Axial chest CT slice 371 of 465 (counted from the lowest slice); tube voltage 120 kVp, convolution kernel STANDARD; slices 1.25 mm thick, image width 360 mm.
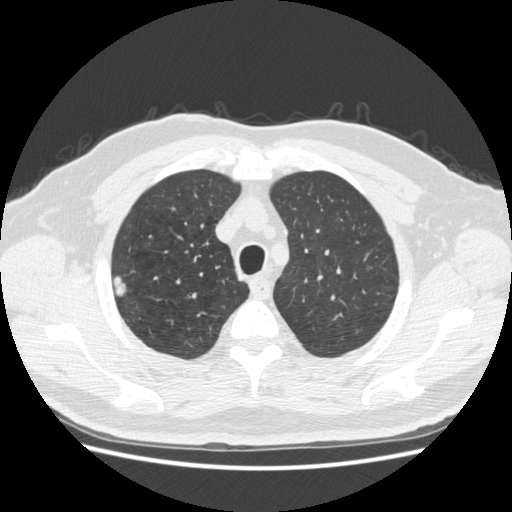
Pulmonary nodule, outlined by all four readers. Box on this slice left=112, top=275, right=127, bottom=298, the union of the readers' outlines on this slice; the four outlines give a longest diameter on this slice between 14.3 and 15.7 mm. The readers' ratings, as ranges where they differ, for the whole nodule: texture 5/5 (solid) from all four readers; margin from 4/5 to 5/5 (circumscribed) across the four readers; sphericity from 3/5 (ovoid) to 5/5 (round) across the four readers; calcification absent from all four readers; internal structure soft tissue from all four readers; subtlety rated between 4 and 5 out of 5 by the four readers; malignancy likelihood rated between 2 and 5 out of 5 by the four readers. Scale key (1–5): texture non-solid→solid, margin indistinct→circumscribed, sphericity linear→round, subtlety extremely subtle→obvious, malignancy likelihood highly unlikely→highly suspicious of cancer. Box edges are in pixels from the top-left corner of the image.